One axial slice (213 of 319, counting up from the lowest) of a chest CT acquired at 130 kVp with the B30s kernel; the image is 373 mm wide and the slice is 4.00 mm thick.
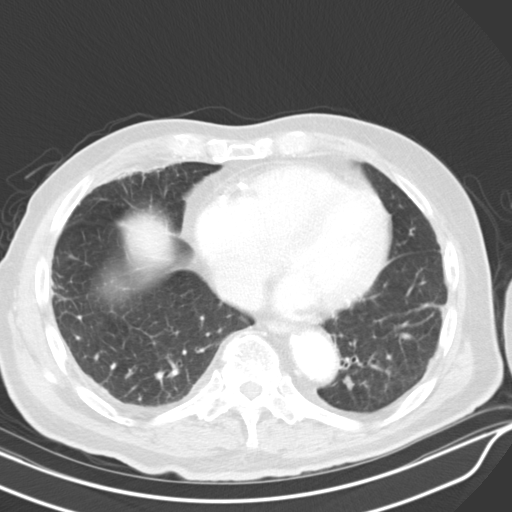
Pulmonary nodule, outlined by all four readers. Box on this slice left=343, top=376, right=354, bottom=390, the union of the readers' outlines on this slice; the four outlines give a longest diameter on this slice between 9.0 and 11.1 mm. The readers' ratings, as ranges where they differ, for the whole nodule: texture from 1/5 (non-solid) to 5/5 (solid) across the four readers; margin from 1/5 (indistinct) to 4/5 across the four readers; sphericity from 2/5 to 3/5 (ovoid) across the four readers; calcification absent, all four readers agreeing; internal structure soft tissue, all four readers agreeing; subtlety 1–5/5 (the readers disagree); malignancy likelihood from 2/5 to 3/5 across the four readers. Scale key (1–5): texture non-solid→solid, margin indistinct→circumscribed, sphericity linear→round, subtlety extremely subtle→obvious, malignancy likelihood highly unlikely→highly suspicious of cancer. Box edges are in pixels from the top-left corner of the image.